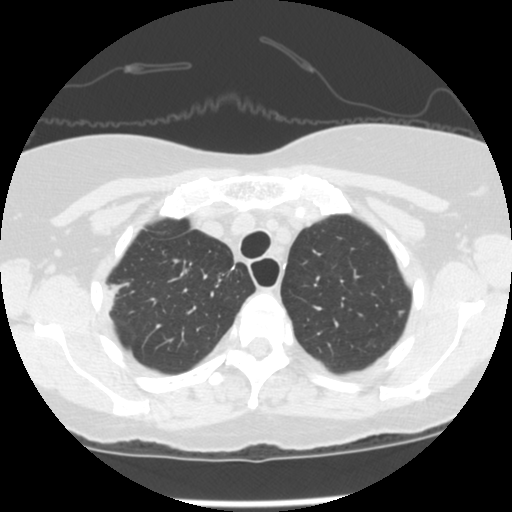
Axial slice 183 of 241 of a chest CT (slice 1 is the lowest), reconstructed with the STANDARD kernel at 120 kVp; 1.25 mm slice thickness and 312 mm image width.
Pulmonary nodule, outlined by three of the four readers. Box on this slice left=397, top=310, right=405, bottom=317, the union of the readers' outlines on this slice; the three outlines give a longest diameter on this slice between 4.4 and 5.6 mm. The readers' ratings, as ranges where they differ, for the whole nodule: texture from 2/5 to 5/5 (solid) across the three readers; margin from 2/5 to 5/5 (circumscribed) across the three readers; sphericity from 3/5 (ovoid) to 4/5 across the three readers; calcification absent, all three readers agreeing; internal structure soft tissue from all three readers; subtlety 2–5/5 (the readers disagree); malignancy likelihood 2–3/5 (the readers disagree). Scale key (1–5): texture non-solid→solid, margin indistinct→circumscribed, sphericity linear→round, subtlety extremely subtle→obvious, malignancy likelihood highly unlikely→highly suspicious of cancer. Box edges are in pixels from the top-left corner of the image.